Axial chest CT slice 60 of 114 (counted from the lowest slice); tube voltage 120 kVp, convolution kernel B31f; slices 3.00 mm thick, image width 353 mm.
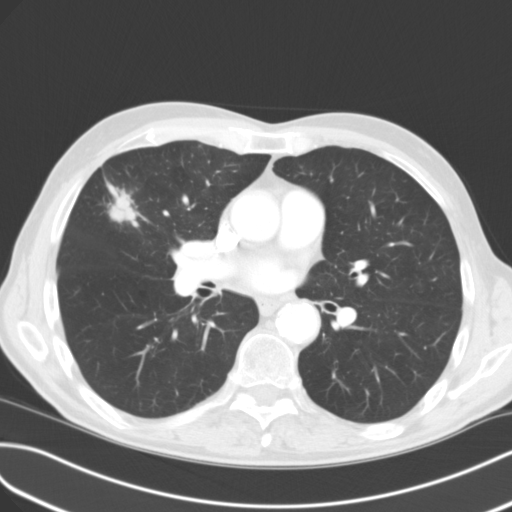
Pulmonary nodule, outlined by all four readers. Box on this slice left=104, top=178, right=140, bottom=229, the union of the readers' outlines on this slice; the four outlines give a longest diameter on this slice between 36.0 and 42.5 mm. Ratings across the readers, for the whole nodule: texture from 4/5 to 5/5 (solid) across the four readers; margin from 3/5 to 5/5 (circumscribed) across the four readers; sphericity from 3/5 (ovoid) to 4/5 across the four readers; calcification absent from all four readers; internal structure soft tissue from all four readers; subtlety 5/5, all four readers agreeing; malignancy likelihood rated between 3 and 5 out of 5 by the four readers. Scale key (1–5): texture non-solid→solid, margin indistinct→circumscribed, sphericity linear→round, subtlety extremely subtle→obvious, malignancy likelihood highly unlikely→highly suspicious of cancer. Box edges are in pixels from the top-left corner of the image.